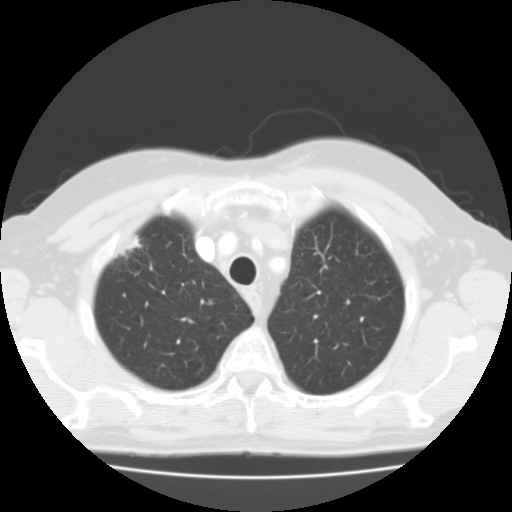
Chest CT, axial plane, 135 kVp, kernel FC01. Slice 91/109 from the bottom of the scan; thickness 3.00 mm; image width 369 mm.
Pulmonary nodule at left=118, top=234, right=143, bottom=260 (box = the union of the readers' outlines on this slice), outlined by three of the four readers; the three outlines give a longest diameter on this slice between 19.9 and 20.0 mm. The readers' ratings, as ranges where they differ, for the whole nodule: texture from 4/5 to 5/5 (solid) across the three readers; margin from 1/5 (indistinct) to 4/5 across the three readers; sphericity from 2/5 to 3/5 (ovoid) across the three readers; calcification absent, all three readers agreeing; internal structure soft tissue, all three readers agreeing; subtlety 5/5 from all three readers; malignancy likelihood rated between 3 and 5 out of 5 by the three readers. Scale key (1–5): texture non-solid→solid, margin indistinct→circumscribed, sphericity linear→round, subtlety extremely subtle→obvious, malignancy likelihood highly unlikely→highly suspicious of cancer. Box edges are in pixels from the top-left corner of the image.